Axial chest CT slice 116 of 162 (counted from the lowest slice); tube voltage 120 kVp, convolution kernel BONE; slices 1.25 mm thick, image width 360 mm.
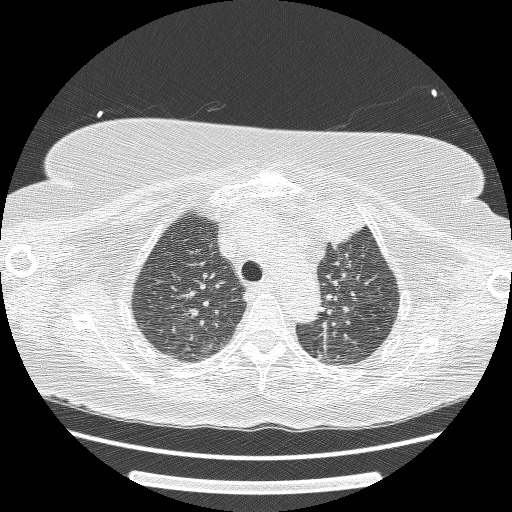
Pulmonary nodule outlined by two of the four readers; box left=317, top=355, right=321, bottom=359 (the union of the readers' outlines on this slice); longest diameter on this slice 3.7 mm on average over the two outlines (3.5–4.0 mm). Ratings, by the readers' most common answer with dissent counted, for the whole nodule: texture 5/5 (solid), both readers agreeing; margin split among the readers: 3/5 (one), 4/5 (one); sphericity 4/5, both readers agreeing; calcification absent from both readers; internal structure soft tissue from both readers; subtlety split among the readers: 3/5 (one), 4/5 (one); malignancy likelihood 2/5 from both readers. Scale key (1–5): texture non-solid→solid, margin indistinct→circumscribed, sphericity linear→round, subtlety extremely subtle→obvious, malignancy likelihood highly unlikely→highly suspicious of cancer. Box edges are in pixels from the top-left corner of the image.